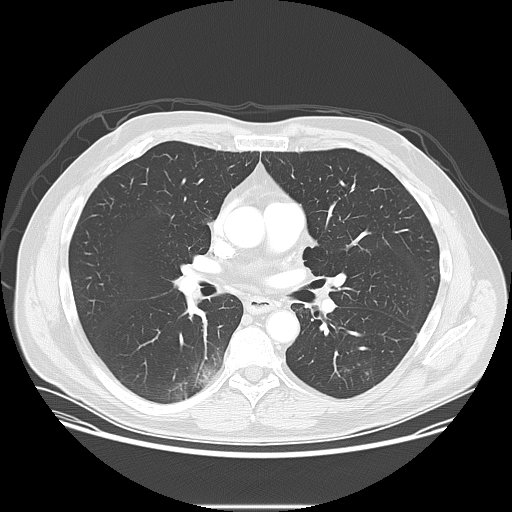
Axial slice 75 of 141 of a chest CT (slice 1 is the lowest), reconstructed with the LUNG kernel at 120 kVp; 2.50 mm slice thickness and 420 mm image width.
None of the four readers outlined a nodule of 3 mm or more on this slice.